Chest CT, axial plane, 120 kVp, kernel STANDARD. Slice 295/413 from the bottom of the scan; thickness 1.25 mm; image width 360 mm.
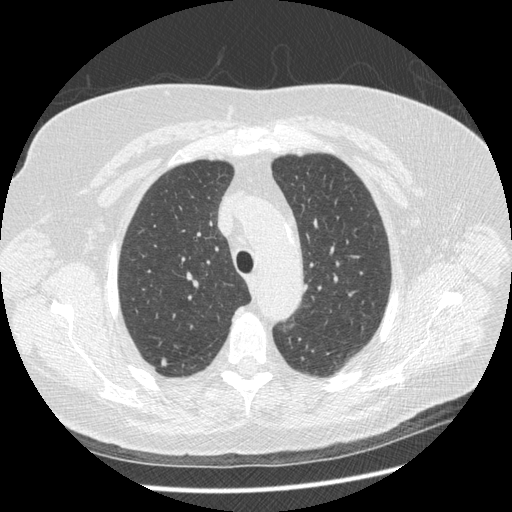
Pulmonary nodule, outlined by two of the four readers. Box on this slice left=160, top=358, right=168, bottom=367, the union of the readers' outlines on this slice; longest diameter on this slice 7.0 mm on average over the two outlines (6.9–7.0 mm). The readers' prevailing ratings and who disagreed, for the whole nodule: texture 5/5 (solid) from both readers; margin split among the readers: 3/5 (one), 4/5 (one); sphericity split among the readers: 2/5 (one), 3/5 (ovoid) (one); calcification absent from both readers; internal structure soft tissue from both readers; subtlety split among the readers: 3/5 (one), 4/5 (one); malignancy likelihood split among the readers: 3/5 (one), 5/5 (one). Scale key (1–5): texture non-solid→solid, margin indistinct→circumscribed, sphericity linear→round, subtlety extremely subtle→obvious, malignancy likelihood highly unlikely→highly suspicious of cancer. Box edges are in pixels from the top-left corner of the image.